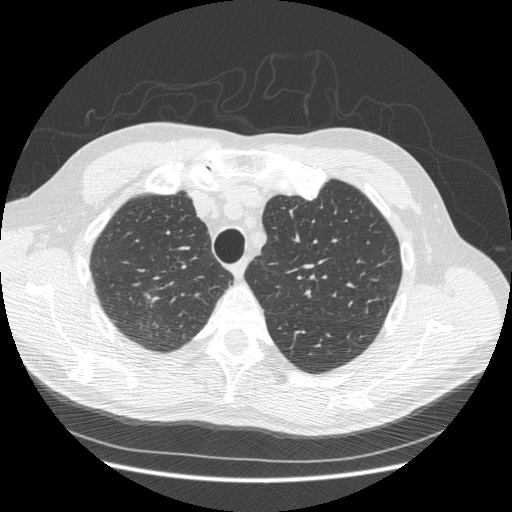
Axial chest CT slice 385 of 493 (counted from the lowest slice); tube voltage 120 kVp, convolution kernel STANDARD; slices 1.25 mm thick, image width 380 mm.
Pulmonary nodule at left=143, top=293, right=149, bottom=298 (box = the union of the readers' outlines on this slice), outlined by three of the four readers, two of them on this slice; median longest diameter on this slice 5.8 mm (readers' outlines 5.8 mm). Ratings, median across the readers with their spread, for the whole nodule: texture 3/5 (part-solid) at the median of three readers, spread 2/5 to 4/5; median margin 3/5 (readers ranged 3/5 to 4/5); sphericity 3/5 (ovoid) at the median of three readers, spread 2/5 to 3/5 (ovoid); calcification absent from all three readers; internal structure soft tissue, all three readers agreeing; subtlety 4/5 at the median of three readers, spread 3–4; malignancy likelihood 4/5 at the median of three readers, spread 3–5. Scale key (1–5): texture non-solid→solid, margin indistinct→circumscribed, sphericity linear→round, subtlety extremely subtle→obvious, malignancy likelihood highly unlikely→highly suspicious of cancer. Box edges are in pixels from the top-left corner of the image.